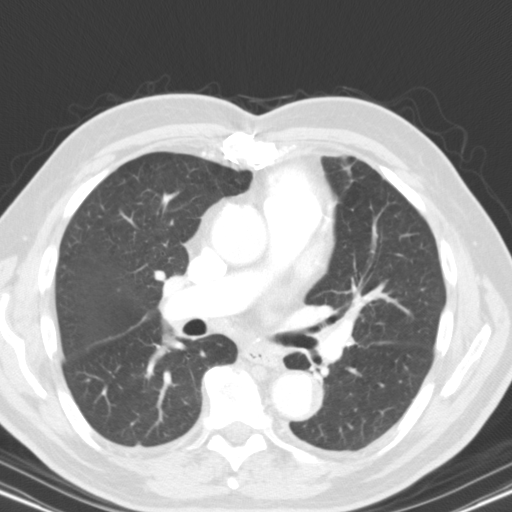
Chest CT, axial plane, 130 kVp, kernel B31s. Slice 68/116 from the bottom of the scan; thickness 3.00 mm; image width 342 mm.
The readers outlined no nodule of 3 mm or more on this slice.